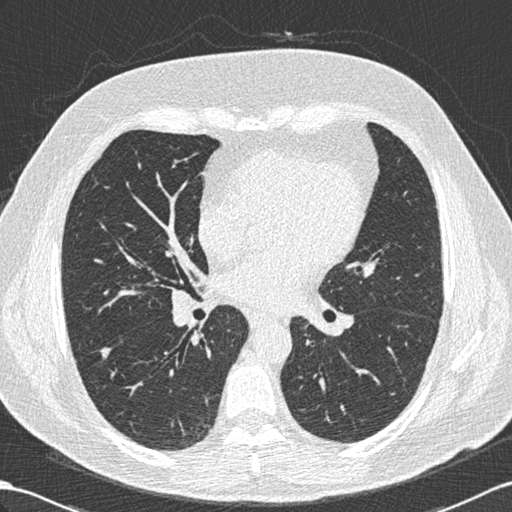
Chest CT, axial plane, 120 kVp, kernel B30f. Slice 304/636 from the bottom of the scan; thickness 0.60 mm; image width 353 mm.
Pulmonary nodule outlined by all four readers; box left=99, top=346, right=113, bottom=360 (the union of the readers' outlines on this slice); longest diameter on this slice 8.0–10.9 mm across the four outlines. The readers' ratings, as ranges where they differ, for the whole nodule: texture from 4/5 to 5/5 (solid) across the four readers; margin from 3/5 to 5/5 (circumscribed) across the four readers; sphericity 3/5 (ovoid) from all four readers; calcification absent, all four readers agreeing; internal structure soft tissue, all four readers agreeing; subtlety rated between 3 and 5 out of 5 by the four readers; malignancy likelihood 3/5 from all four readers. Scale key (1–5): texture non-solid→solid, margin indistinct→circumscribed, sphericity linear→round, subtlety extremely subtle→obvious, malignancy likelihood highly unlikely→highly suspicious of cancer. Box edges are in pixels from the top-left corner of the image.